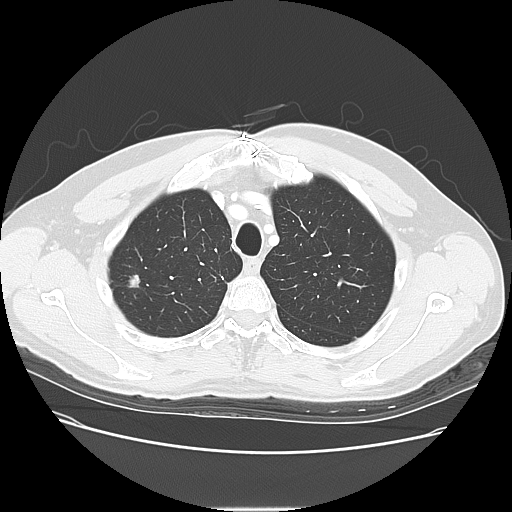
Axial chest CT slice 95 of 117 (counted from the lowest slice); tube voltage 120 kVp, convolution kernel LUNG; slices 2.50 mm thick, image width 370 mm.
Pulmonary nodule outlined by all four readers; box left=128, top=274, right=141, bottom=289 (the union of the readers' outlines on this slice); median longest diameter on this slice 11.1 mm (readers' outlines 10.4–12.3 mm). Median ratings and the readers' spread, for the whole nodule: texture 5/5 (solid), all four readers agreeing; margin 4/5 at the median of four readers, spread 4/5 to 5/5 (circumscribed); median sphericity 4.5/5 (readers ranged 4/5 to 5/5 (round)); calcification: absent (three), solid calcification (one); internal structure soft tissue from all four readers; median subtlety 5/5 (readers ranged 4–5); median malignancy likelihood 3.5/5 (readers ranged 1–4). Scale key (1–5): texture non-solid→solid, margin indistinct→circumscribed, sphericity linear→round, subtlety extremely subtle→obvious, malignancy likelihood highly unlikely→highly suspicious of cancer. Box edges are in pixels from the top-left corner of the image.